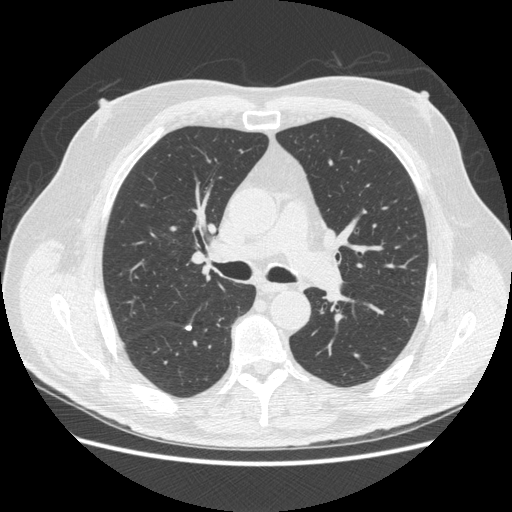
Chest CT, axial plane, 120 kVp, kernel STANDARD. Slice 309/503 from the bottom of the scan; thickness 1.25 mm; image width 380 mm.
Pulmonary nodule outlined by all four readers; box left=184, top=325, right=193, bottom=331 (the union of the readers' outlines on this slice); longest diameter on this slice 5.7 mm on average over the four outlines (4.7–6.3 mm). Ratings, by the readers' most common answer with dissent counted, for the whole nodule: texture 5/5 (solid), all four readers agreeing; margin 5/5 (circumscribed), all four readers agreeing; sphericity 3/5 (ovoid) by two of four readers; the rest gave 4/5 (one), 5/5 (round) (one); calcification solid calcification from all four readers; internal structure soft tissue from all four readers; subtlety split among the readers: 4/5 (two), 5/5 (two); malignancy likelihood 1/5, all four readers agreeing. Scale key (1–5): texture non-solid→solid, margin indistinct→circumscribed, sphericity linear→round, subtlety extremely subtle→obvious, malignancy likelihood highly unlikely→highly suspicious of cancer. Box edges are in pixels from the top-left corner of the image.